Chest CT, axial plane, 120 kVp, kernel BONE. Slice 136/267 from the bottom of the scan; thickness 1.25 mm; image width 385 mm.
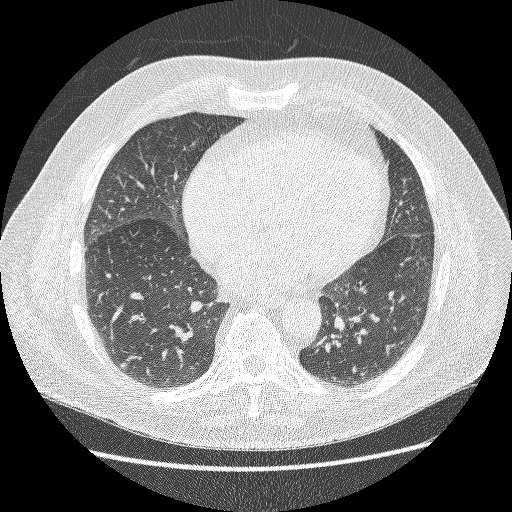
Pulmonary nodule, outlined by all four readers. Box on this slice left=119, top=362, right=128, bottom=370, the union of the readers' outlines on this slice; longest diameter on this slice 4.4–7.5 mm across the four outlines. The readers' ratings, as ranges where they differ, for the whole nodule: texture from 4/5 to 5/5 (solid) across the four readers; margin from 4/5 to 5/5 (circumscribed) across the four readers; sphericity from 4/5 to 5/5 (round) across the four readers; calcification absent from all four readers; internal structure soft tissue from all four readers; subtlety 2–4/5 (the readers disagree); malignancy likelihood rated between 2 and 3 out of 5 by the four readers. Scale key (1–5): texture non-solid→solid, margin indistinct→circumscribed, sphericity linear→round, subtlety extremely subtle→obvious, malignancy likelihood highly unlikely→highly suspicious of cancer. Box edges are in pixels from the top-left corner of the image.